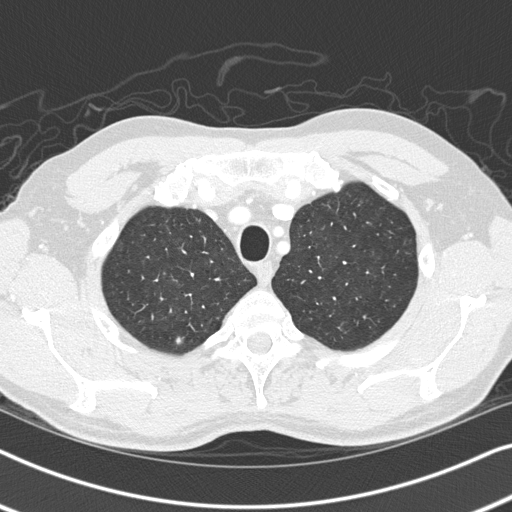
Axial chest CT slice 277 of 326 (counted from the lowest slice); tube voltage 120 kVp, convolution kernel B45f; slices 1.00 mm thick, image width 330 mm.
Pulmonary nodule, outlined by all four readers. Box on this slice left=175, top=336, right=184, bottom=345, the union of the readers' outlines on this slice; median longest diameter on this slice 6.4 mm (readers' outlines 5.5–6.9 mm). Median ratings and the readers' spread, for the whole nodule: median texture 3/5 (part-solid) (readers ranged 1/5 (non-solid) to 3/5 (part-solid)); median margin 2/5 (readers ranged 2/5 to 5/5 (circumscribed)); sphericity 4/5 at the median of four readers, spread 4/5 to 5/5 (round); calcification absent, all four readers agreeing; internal structure soft tissue, all four readers agreeing; median subtlety 2.5/5 (readers ranged 1–3); median malignancy likelihood 3/5 (readers ranged 2–3). Scale key (1–5): texture non-solid→solid, margin indistinct→circumscribed, sphericity linear→round, subtlety extremely subtle→obvious, malignancy likelihood highly unlikely→highly suspicious of cancer. Box edges are in pixels from the top-left corner of the image.